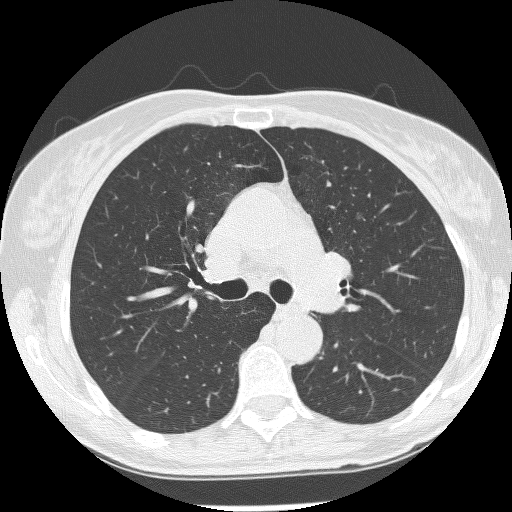
Axial slice 156 of 245 of a chest CT (slice 1 is the lowest), reconstructed with the BONE kernel at 120 kVp; 1.25 mm slice thickness and 303 mm image width.
Pulmonary nodule, outlined by all four readers. Box on this slice left=356, top=212, right=363, bottom=220, the union of the readers' outlines on this slice; median longest diameter on this slice 4.3 mm (readers' outlines 3.7–5.1 mm). Median ratings and the readers' spread, for the whole nodule: texture 1/5 (non-solid), all four readers agreeing; margin 2.5/5 at the median of four readers, spread 2/5 to 4/5; sphericity 4.5/5 at the median of four readers, spread 3/5 (ovoid) to 5/5 (round); calcification absent from all four readers; internal structure soft tissue, all four readers agreeing; median subtlety 2/5 (readers ranged 1–3); malignancy likelihood 3/5, all four readers agreeing. Scale key (1–5): texture non-solid→solid, margin indistinct→circumscribed, sphericity linear→round, subtlety extremely subtle→obvious, malignancy likelihood highly unlikely→highly suspicious of cancer. Box edges are in pixels from the top-left corner of the image.